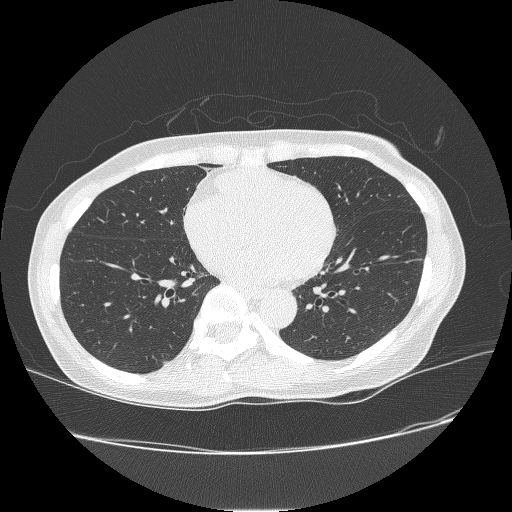
Chest CT, axial plane, 120 kVp, kernel BONE. Slice 111/238 from the bottom of the scan; thickness 1.25 mm; image width 360 mm.
This slice carries no reader outline of a nodule 3 mm or larger.